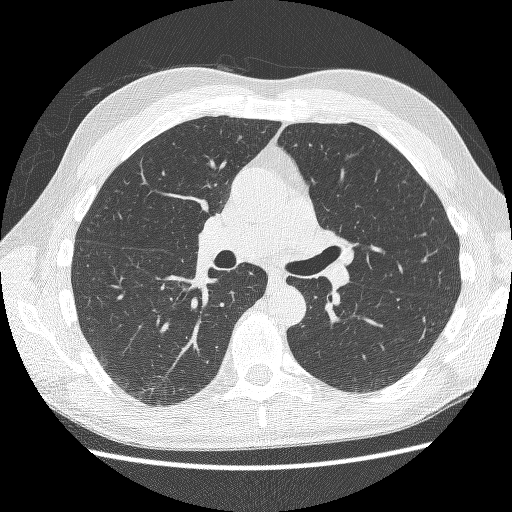
Axial chest CT slice 144 of 252 (counted from the lowest slice); 1.25 mm thick, image width 360 mm. The readers outlined no nodule of 3 mm or more on this slice.
Acquired at 120 kVp and reconstructed with the BONE kernel.